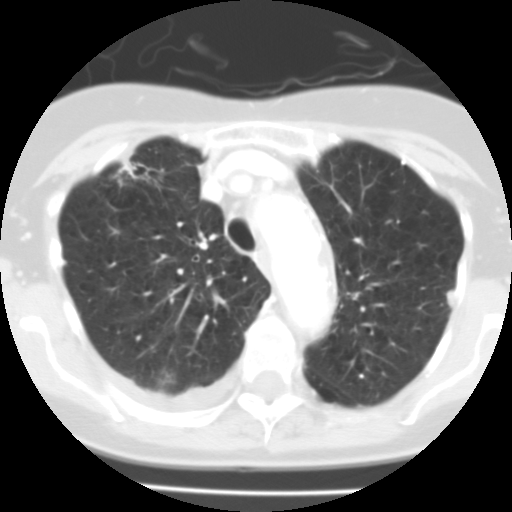
Axial chest CT slice 75 of 100 (counted from the lowest slice); tube voltage 135 kVp, convolution kernel FC01; slices 3.00 mm thick, image width 276 mm.
Two pulmonary nodules on this slice, listed from the image's left to its right. (1) Pulmonary nodule at left=113, top=161, right=163, bottom=186 (box = the union of the readers' outlines on this slice), outlined by all four readers, three of them on this slice; the three outlines give a longest diameter on this slice between 6.2 and 27.4 mm. Ratings across the readers, for the whole nodule: texture from 4/5 to 5/5 (solid) across the four readers; margin from 1/5 (indistinct) to 4/5 across the four readers; sphericity from 3/5 (ovoid) to 5/5 (round) across the four readers; calcification absent from all four readers; internal structure soft tissue from all four readers; subtlety 5/5 from all four readers; malignancy likelihood from 4/5 to 5/5 across the four readers. (2) Pulmonary nodule, outlined by two of the four readers. Box on this slice left=446, top=290, right=455, bottom=308, the union of the readers' outlines on this slice; longest diameter on this slice 9.3–9.4 mm across the two outlines. The readers' ratings, as ranges where they differ, for the whole nodule: texture 5/5 (solid), both readers agreeing; margin from 4/5 to 5/5 (circumscribed) across the two readers; sphericity from 2/5 to 5/5 (round) across the two readers; calcification absent, both readers agreeing; internal structure soft tissue from both readers; subtlety rated between 3 and 4 out of 5 by the two readers; malignancy likelihood 2–3/5 (the readers disagree). Scale key (1–5): texture non-solid→solid, margin indistinct→circumscribed, sphericity linear→round, subtlety extremely subtle→obvious, malignancy likelihood highly unlikely→highly suspicious of cancer. Box edges are in pixels from the top-left corner of the image.